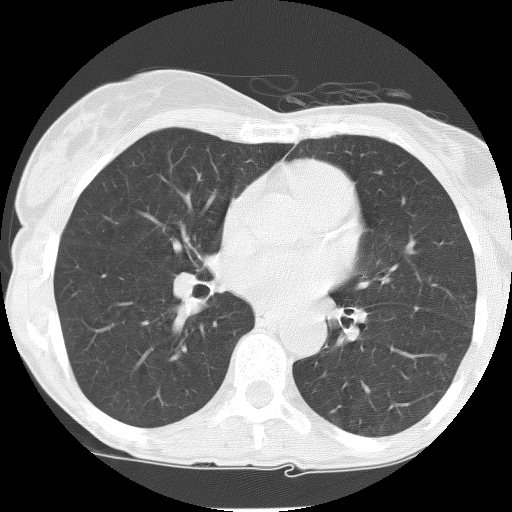
Axial chest CT slice 70 of 127 (counted from the lowest slice); tube voltage 140 kVp, convolution kernel BONE; slices 2.50 mm thick, image width 268 mm.
Pulmonary nodule outlined by one of the four readers; box left=438, top=353, right=446, bottom=360 (that reader's outline on this slice); longest diameter on this slice 5.2 mm. That reader's ratings, for the whole nodule: texture 1/5 (non-solid); margin 2/5; sphericity 5/5 (round); calcification absent; internal structure soft tissue; subtlety 1/5; malignancy likelihood 3/5. Scale key (1–5): texture non-solid→solid, margin indistinct→circumscribed, sphericity linear→round, subtlety extremely subtle→obvious, malignancy likelihood highly unlikely→highly suspicious of cancer. Box edges are in pixels from the top-left corner of the image.